Axial chest CT slice 77 of 114 (counted from the lowest slice); tube voltage 120 kVp, convolution kernel B31f; slices 3.00 mm thick, image width 353 mm.
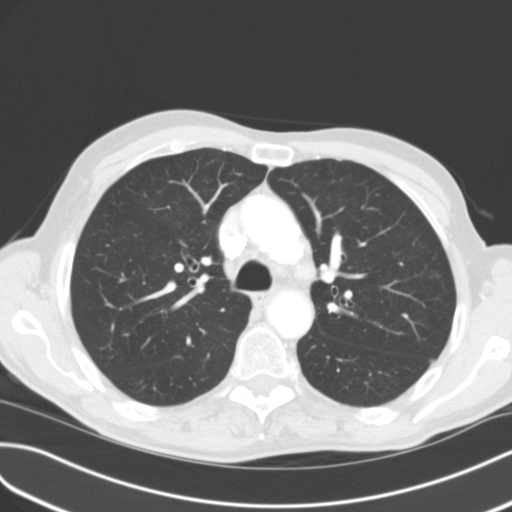
This slice carries no reader outline of a nodule 3 mm or larger.